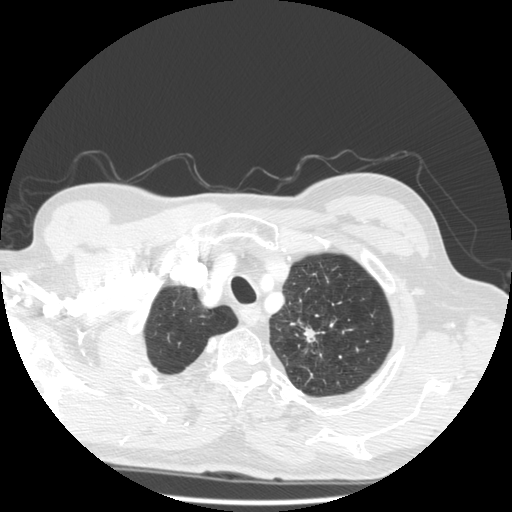
Axial chest CT slice 449 of 501 (counted from the lowest slice); tube voltage 140 kVp, convolution kernel STANDARD; slices 1.25 mm thick, image width 360 mm.
Pulmonary nodule, outlined by three of the four readers. Box on this slice left=301, top=326, right=325, bottom=343, the union of the readers' outlines on this slice; the three outlines give a longest diameter on this slice between 10.5 and 17.8 mm. Ratings across the readers, for the whole nodule: texture from 4/5 to 5/5 (solid) across the three readers; margin from 1/5 (indistinct) to 5/5 (circumscribed) across the three readers; sphericity from 2/5 to 5/5 (round) across the three readers; calcification absent, all three readers agreeing; internal structure soft tissue from all three readers; subtlety 5/5 from all three readers; malignancy likelihood from 4/5 to 5/5 across the three readers. Scale key (1–5): texture non-solid→solid, margin indistinct→circumscribed, sphericity linear→round, subtlety extremely subtle→obvious, malignancy likelihood highly unlikely→highly suspicious of cancer. Box edges are in pixels from the top-left corner of the image.